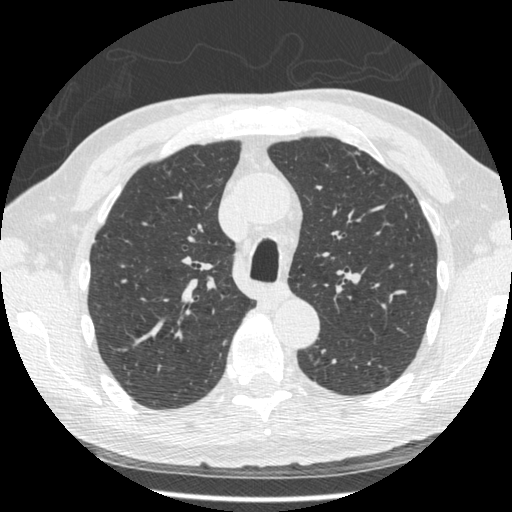
Slice 338/481 of a chest CT, counting up from the lowest; image width 340 mm, slice thickness 1.25 mm. Pulmonary nodule, outlined by one of the four readers. Box on this slice left=216, top=179, right=222, bottom=182, that reader's outline on this slice; longest diameter on this slice 4.2 mm. That reader's ratings, for the whole nodule: texture 2/5; margin 2/5; sphericity 4/5; calcification absent; internal structure soft tissue; subtlety 3/5; malignancy likelihood 3/5. Scale key (1–5): texture non-solid→solid, margin indistinct→circumscribed, sphericity linear→round, subtlety extremely subtle→obvious, malignancy likelihood highly unlikely→highly suspicious of cancer. Box edges are in pixels from the top-left corner of the image.
Acquired at 120 kVp and reconstructed with the STANDARD kernel.